Axial slice 62 of 139 of a chest CT (slice 1 is the lowest), reconstructed with the STANDARD kernel at 120 kVp; 2.50 mm slice thickness and 400 mm image width.
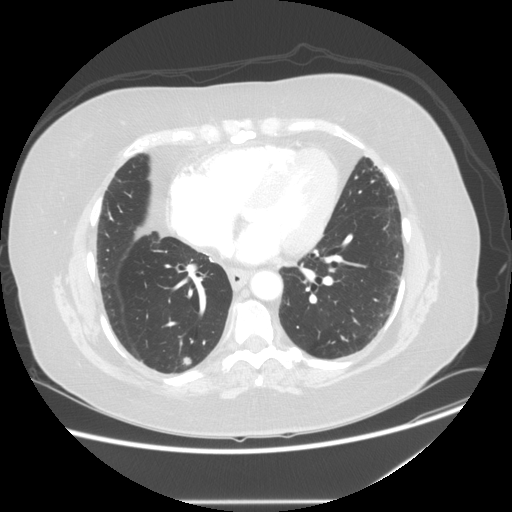
Pulmonary nodule outlined by all four readers; box left=182, top=357, right=192, bottom=366 (the union of the readers' outlines on this slice); longest diameter on this slice 7.7–9.5 mm across the four outlines. The readers' ratings, as ranges where they differ, for the whole nodule: texture from 4/5 to 5/5 (solid) across the four readers; margin from 3/5 to 4/5 across the four readers; sphericity from 4/5 to 5/5 (round) across the four readers; calcification absent from all four readers; internal structure soft tissue, all four readers agreeing; subtlety from 3/5 to 5/5 across the four readers; malignancy likelihood rated between 3 and 4 out of 5 by the four readers. Scale key (1–5): texture non-solid→solid, margin indistinct→circumscribed, sphericity linear→round, subtlety extremely subtle→obvious, malignancy likelihood highly unlikely→highly suspicious of cancer. Box edges are in pixels from the top-left corner of the image.